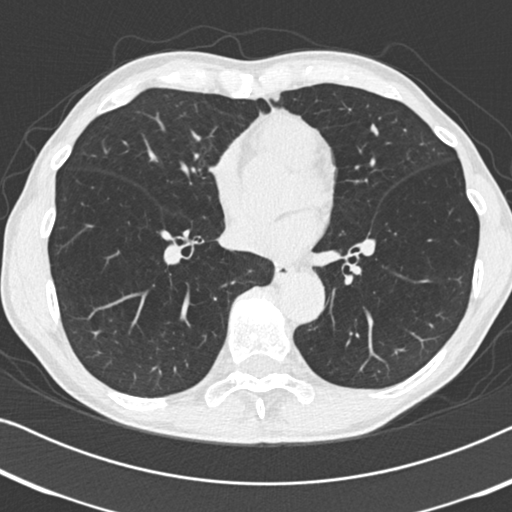
One axial slice (111 of 225, counting up from the lowest) of a chest CT acquired at 120 kVp with the B30f kernel; the image is 330 mm wide and the slice is 2.00 mm thick.
Pulmonary nodule, outlined by one of the four readers. Box on this slice left=371, top=124, right=379, bottom=136, that reader's outline on this slice; longest diameter on this slice 8.4 mm. That reader's ratings, for the whole nodule: texture 5/5 (solid); margin 4/5; sphericity 3/5 (ovoid); calcification absent; internal structure soft tissue; subtlety 2/5; malignancy likelihood 2/5. Scale key (1–5): texture non-solid→solid, margin indistinct→circumscribed, sphericity linear→round, subtlety extremely subtle→obvious, malignancy likelihood highly unlikely→highly suspicious of cancer. Box edges are in pixels from the top-left corner of the image.